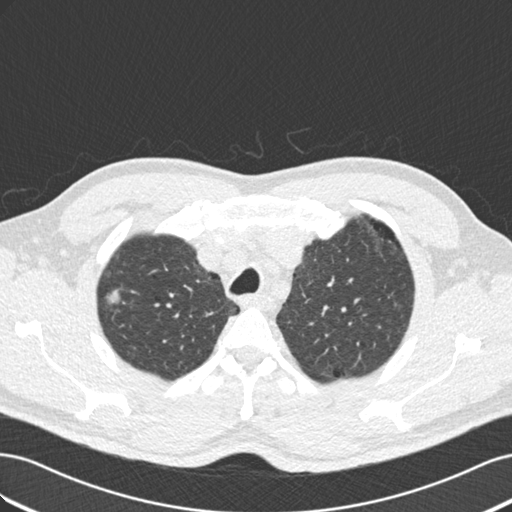
Axial chest CT slice 148 of 187 (counted from the lowest slice); tube voltage 120 kVp, convolution kernel B30f; slices 2.00 mm thick, image width 360 mm.
Pulmonary nodule at left=104, top=289, right=121, bottom=305 (box = the union of the readers' outlines on this slice), outlined by all four readers; longest diameter on this slice 10.7–13.7 mm across the four outlines. Ratings across the readers, for the whole nodule: texture from 4/5 to 5/5 (solid) across the four readers; margin from 2/5 to 5/5 (circumscribed) across the four readers; sphericity from 2/5 to 5/5 (round) across the four readers; calcification absent from all four readers; internal structure soft tissue from all four readers; subtlety 5/5, all four readers agreeing; malignancy likelihood 3–5/5 (the readers disagree). Scale key (1–5): texture non-solid→solid, margin indistinct→circumscribed, sphericity linear→round, subtlety extremely subtle→obvious, malignancy likelihood highly unlikely→highly suspicious of cancer. Box edges are in pixels from the top-left corner of the image.